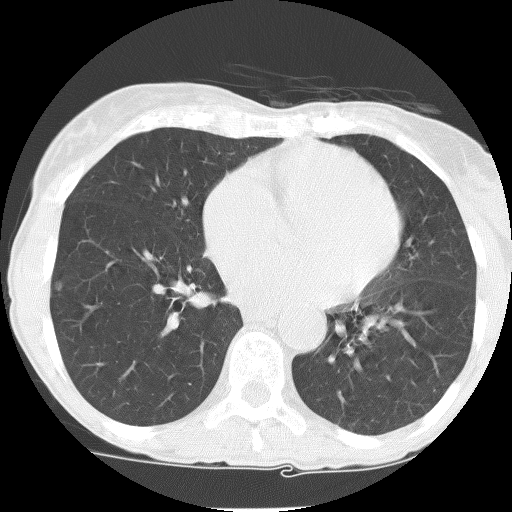
Axial chest CT slice 60 of 127 (counted from the lowest slice); tube voltage 140 kVp, convolution kernel BONE; slices 2.50 mm thick, image width 268 mm.
Pulmonary nodule, outlined by all four readers, three of them on this slice. Box on this slice left=55, top=281, right=62, bottom=291, the union of the readers' outlines on this slice; longest diameter on this slice 4.3–5.4 mm across the three outlines. Ratings across the readers, for the whole nodule: texture from 3/5 (part-solid) to 5/5 (solid) across the four readers; margin from 3/5 to 5/5 (circumscribed) across the four readers; sphericity 4/5 from all four readers; calcification absent from all four readers; internal structure soft tissue from all four readers; subtlety 4/5, all four readers agreeing; malignancy likelihood rated between 2 and 3 out of 5 by the four readers. Scale key (1–5): texture non-solid→solid, margin indistinct→circumscribed, sphericity linear→round, subtlety extremely subtle→obvious, malignancy likelihood highly unlikely→highly suspicious of cancer. Box edges are in pixels from the top-left corner of the image.